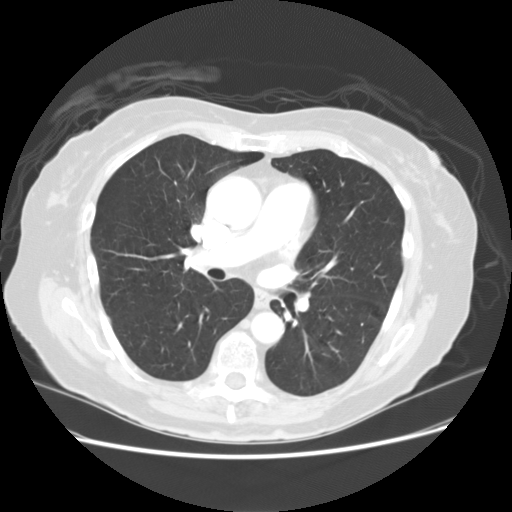
Slice 82/133 of a chest CT, counting up from the lowest; image width 360 mm, slice thickness 2.50 mm. None of the four readers outlined a nodule of 3 mm or more on this slice.
Acquired at 120 kVp and reconstructed with the STANDARD kernel.